Axial slice 65 of 232 of a chest CT (slice 1 is the lowest), reconstructed with the STANDARD kernel at 120 kVp; 1.25 mm slice thickness and 360 mm image width.
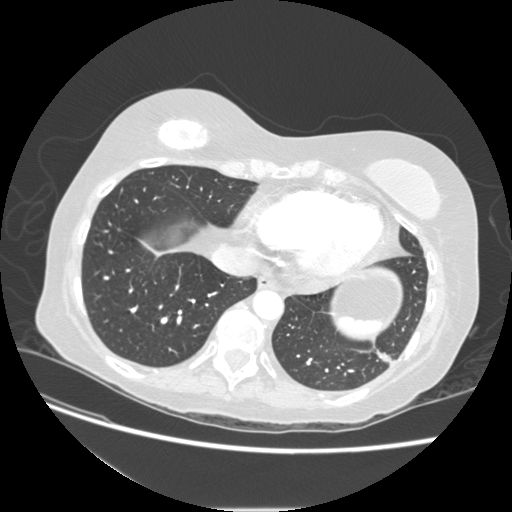
Pulmonary nodule, outlined by all four readers, one of them on this slice. Box on this slice left=117, top=228, right=121, bottom=232, the one reader's outline on this slice; longest diameter on this slice 3.5 mm. Median ratings and the readers' spread, for the whole nodule: texture 5/5 (solid), all four readers agreeing; margin 5/5 (circumscribed), all four readers agreeing; sphericity 3/5 (ovoid) at the median of four readers, spread 3/5 (ovoid) to 5/5 (round); calcification: solid calcification (three), absent (one); internal structure soft tissue, all four readers agreeing; subtlety 4.5/5 at the median of four readers, spread 3–5; median malignancy likelihood 1/5 (readers ranged 1–2). Scale key (1–5): texture non-solid→solid, margin indistinct→circumscribed, sphericity linear→round, subtlety extremely subtle→obvious, malignancy likelihood highly unlikely→highly suspicious of cancer. Box edges are in pixels from the top-left corner of the image.